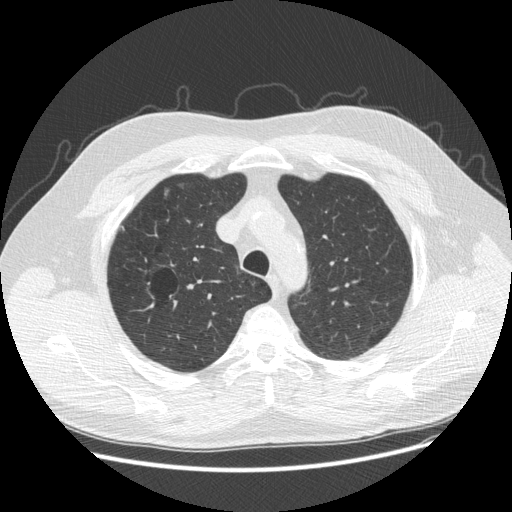
This is axial slice 382 of 481 (slice 1 is the lowest) of a chest CT; the image is 380 mm wide and the slice is 1.25 mm thick. Pulmonary nodule outlined by two of the four readers, one of them on this slice; box left=164, top=188, right=170, bottom=199 (the one reader's outline on this slice); longest diameter on this slice 8.5 mm. Median ratings and the readers' spread, for the whole nodule: texture 3.5/5 at the median of two readers, spread 3/5 (part-solid) to 4/5; margin 3/5 at the median of two readers, spread 2/5 to 4/5; sphericity 2.5/5 at the median of two readers, spread 2/5 to 3/5 (ovoid); calcification absent, both readers agreeing; internal structure soft tissue, both readers agreeing; subtlety 2/5 at the median of two readers, spread 1–3; malignancy likelihood 3/5 at the median of two readers, spread 2–4. Scale key (1–5): texture non-solid→solid, margin indistinct→circumscribed, sphericity linear→round, subtlety extremely subtle→obvious, malignancy likelihood highly unlikely→highly suspicious of cancer. Box edges are in pixels from the top-left corner of the image.
Tube voltage 120 kVp; convolution kernel STANDARD.